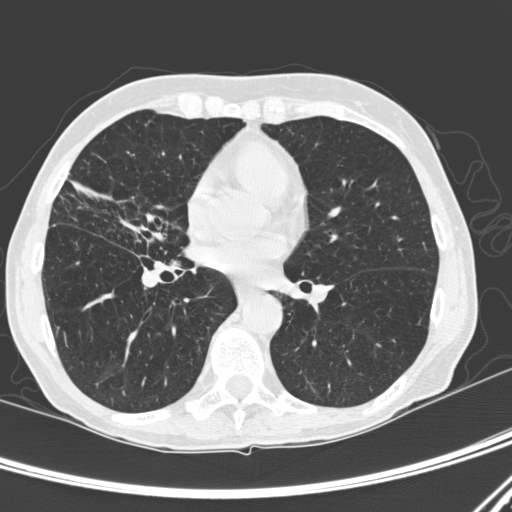
Axial chest CT slice 142 of 300 (counted from the lowest slice); 1.00 mm thick, image width 311 mm. Pulmonary nodule at left=50, top=224, right=56, bottom=227 (box = the union of the readers' outlines on this slice), outlined by two of the four readers; longest diameter on this slice 3.1 mm on average over the two outlines (2.6–3.7 mm). Ratings, by the readers' most common answer with dissent counted, for the whole nodule: texture 5/5 (solid) from both readers; margin 5/5 (circumscribed), both readers agreeing; sphericity 4/5 from both readers; calcification split among the readers: absent (one), solid calcification (one); internal structure soft tissue, both readers agreeing; subtlety split among the readers: 4/5 (one), 5/5 (one); malignancy likelihood split among the readers: 1/5 (one), 2/5 (one). Scale key (1–5): texture non-solid→solid, margin indistinct→circumscribed, sphericity linear→round, subtlety extremely subtle→obvious, malignancy likelihood highly unlikely→highly suspicious of cancer. Box edges are in pixels from the top-left corner of the image.
Tube voltage 120 kVp; convolution kernel D.